Chest CT, axial plane, 120 kVp, kernel B31f. Slice 60/118 from the bottom of the scan; thickness 3.00 mm; image width 362 mm.
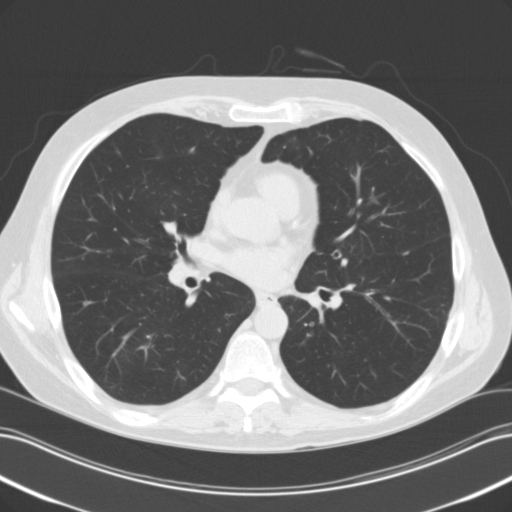
Pulmonary nodule at left=84, top=301, right=89, bottom=306 (box = the union of the readers' outlines on this slice), outlined by two of the four readers; median longest diameter on this slice 4.0 mm (readers' outlines 3.5–4.5 mm). Ratings, median across the readers with their spread, for the whole nodule: texture 4/5 at the median of two readers, spread 3/5 (part-solid) to 5/5 (solid); median margin 3.5/5 (readers ranged 3/5 to 4/5); sphericity 3/5 (ovoid) from both readers; calcification absent from both readers; internal structure soft tissue, both readers agreeing; subtlety 3.5/5 at the median of two readers, spread 3–4; median malignancy likelihood 2.5/5 (readers ranged 2–3). Scale key (1–5): texture non-solid→solid, margin indistinct→circumscribed, sphericity linear→round, subtlety extremely subtle→obvious, malignancy likelihood highly unlikely→highly suspicious of cancer. Box edges are in pixels from the top-left corner of the image.